Chest CT, axial plane, 120 kVp, kernel B30f. Slice 93/183 from the bottom of the scan; thickness 2.00 mm; image width 340 mm.
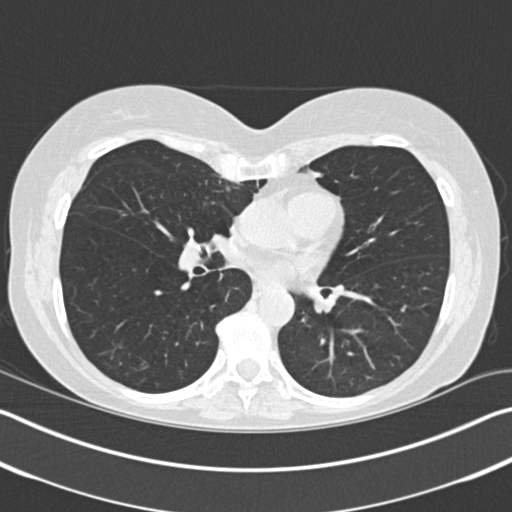
Two pulmonary nodules on this slice, listed from the image's left to its right. (1) Pulmonary nodule at left=211, top=201, right=215, bottom=205 (box = the one reader's outline on this slice), outlined by all four readers, one of them on this slice; longest diameter on this slice 3.8 mm. Ratings across the readers, for the whole nodule: texture 5/5 (solid), all four readers agreeing; margin 5/5 (circumscribed) from all four readers; sphericity from 3/5 (ovoid) to 5/5 (round) across the four readers; calcification absent from all four readers; internal structure soft tissue, all four readers agreeing; subtlety 2–4/5 (the readers disagree); malignancy likelihood from 2/5 to 3/5 across the four readers. (2) Pulmonary nodule outlined by all four readers, two of them on this slice; box left=226, top=186, right=231, bottom=193 (the union of the readers' outlines on this slice); the two outlines give a longest diameter on this slice between 2.4 and 5.4 mm. Ratings across the readers, for the whole nodule: texture 5/5 (solid) from all four readers; margin from 4/5 to 5/5 (circumscribed) across the four readers; sphericity from 3/5 (ovoid) to 4/5 across the four readers; calcification absent from all four readers; internal structure soft tissue from all four readers; subtlety 4–5/5 (the readers disagree); malignancy likelihood from 3/5 to 5/5 across the four readers. Scale key (1–5): texture non-solid→solid, margin indistinct→circumscribed, sphericity linear→round, subtlety extremely subtle→obvious, malignancy likelihood highly unlikely→highly suspicious of cancer. Box edges are in pixels from the top-left corner of the image.